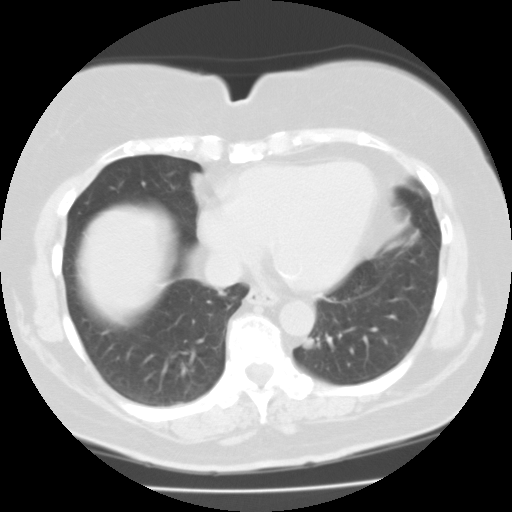
One axial slice (48 of 112, counting up from the lowest) of a chest CT acquired at 135 kVp with the FC01 kernel; the image is 333 mm wide and the slice is 3.00 mm thick.
Pulmonary nodule, outlined by all four readers. Box on this slice left=302, top=336, right=315, bottom=350, the union of the readers' outlines on this slice; median longest diameter on this slice 9.3 mm (readers' outlines 8.5–10.5 mm). Median ratings and the readers' spread, for the whole nodule: texture 5/5 (solid) from all four readers; median margin 5/5 (circumscribed) (readers ranged 4/5 to 5/5 (circumscribed)); median sphericity 4.5/5 (readers ranged 4/5 to 5/5 (round)); calcification absent, all four readers agreeing; internal structure soft tissue from all four readers; subtlety 4/5 at the median of four readers, spread 3–5; malignancy likelihood 3.5/5 at the median of four readers, spread 2–4. Scale key (1–5): texture non-solid→solid, margin indistinct→circumscribed, sphericity linear→round, subtlety extremely subtle→obvious, malignancy likelihood highly unlikely→highly suspicious of cancer. Box edges are in pixels from the top-left corner of the image.